Chest CT, axial plane, 120 kVp, kernel STANDARD. Slice 75/214 from the bottom of the scan; thickness 1.25 mm; image width 400 mm.
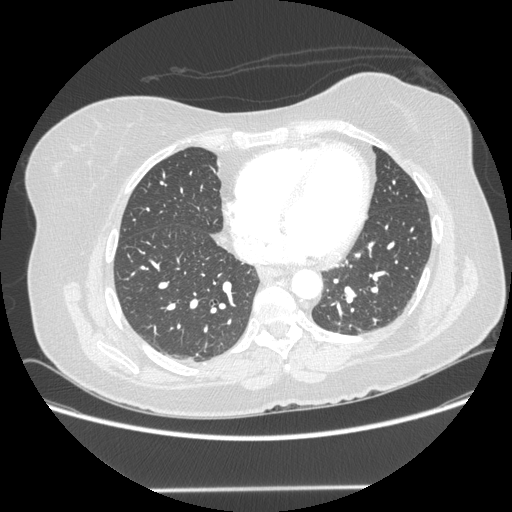
This slice carries no reader outline of a nodule 3 mm or larger.